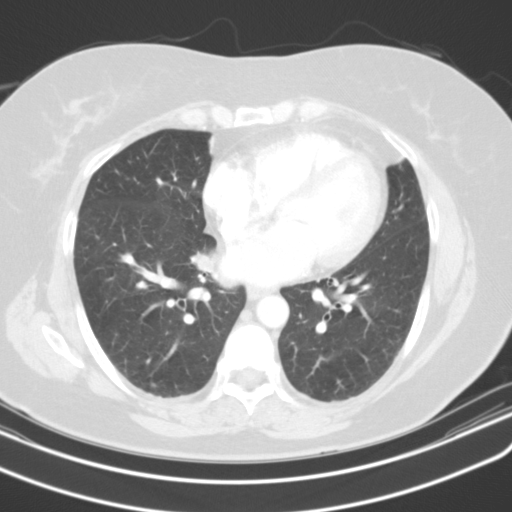
Axial chest CT slice 67 of 122 (counted from the lowest slice); tube voltage 130 kVp, convolution kernel B31s; slices 3.00 mm thick, image width 342 mm.
Pulmonary nodule outlined by two of the four readers; box left=188, top=252, right=215, bottom=272 (the union of the readers' outlines on this slice); longest diameter on this slice 16.9 mm on average over the two outlines (14.7–19.1 mm). The readers' prevailing ratings and who disagreed, for the whole nodule: texture split among the readers: 4/5 (one), 5/5 (solid) (one); margin split among the readers: 1/5 (indistinct) (one), 4/5 (one); sphericity split among the readers: 2/5 (one), 4/5 (one); calcification absent from both readers; internal structure soft tissue from both readers; subtlety split among the readers: 2/5 (one), 4/5 (one); malignancy likelihood split among the readers: 2/5 (one), 5/5 (one). Scale key (1–5): texture non-solid→solid, margin indistinct→circumscribed, sphericity linear→round, subtlety extremely subtle→obvious, malignancy likelihood highly unlikely→highly suspicious of cancer. Box edges are in pixels from the top-left corner of the image.